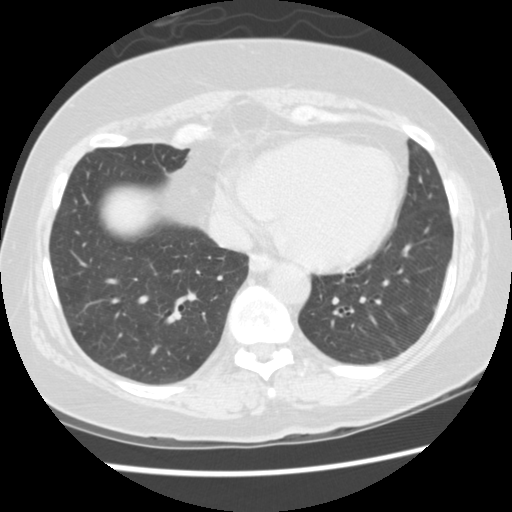
Axial chest CT slice 39 of 145 (counted from the lowest slice); 2.50 mm thick, image width 320 mm. This slice carries no reader outline of a nodule 3 mm or larger.
Acquired at 120 kVp and reconstructed with the STANDARD kernel.